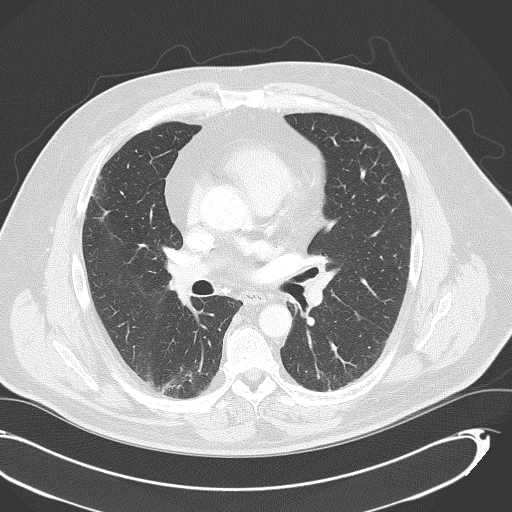
Axial chest CT slice 207 of 333 (counted from the lowest slice); 2.00 mm thick, image width 397 mm. Pulmonary nodule, outlined by all four readers, one of them on this slice. Box on this slice left=97, top=212, right=101, bottom=215, the one reader's outline on this slice; longest diameter on this slice 3.5 mm. Ratings, by the readers' most common answer with dissent counted, for the whole nodule: texture 5/5 (solid) from all four readers; margin 4/5 by three of four readers; the rest gave 5/5 (circumscribed) (one); sphericity 5/5 (round) by three of four readers; the rest gave 4/5 (one); calcification absent by three of four readers, non-central calcification (one); internal structure soft tissue, all four readers agreeing; subtlety 5/5 by two of four readers; the rest gave 3/5 (one), 4/5 (one); malignancy likelihood 4/5 by two of four readers; the rest gave 1/5 (one), 3/5 (one). Scale key (1–5): texture non-solid→solid, margin indistinct→circumscribed, sphericity linear→round, subtlety extremely subtle→obvious, malignancy likelihood highly unlikely→highly suspicious of cancer. Box edges are in pixels from the top-left corner of the image.
Scan settings: 120 kVp, B70f reconstruction kernel.